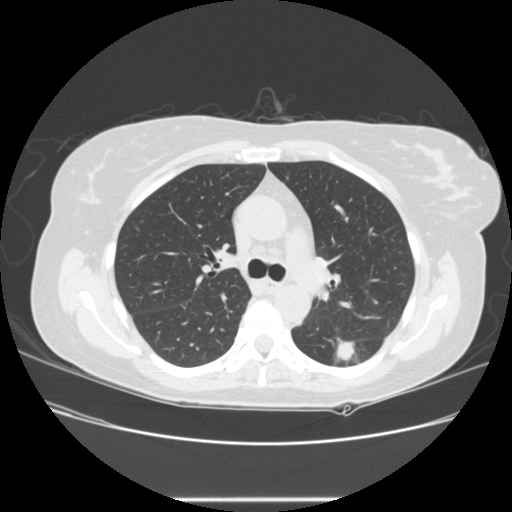
Axial chest CT slice 164 of 245 (counted from the lowest slice); tube voltage 120 kVp, convolution kernel STANDARD; slices 1.25 mm thick, image width 374 mm.
Pulmonary nodule at left=332, top=337, right=356, bottom=364 (box = the union of the readers' outlines on this slice), outlined by all four readers; median longest diameter on this slice 18.2 mm (readers' outlines 17.3–23.8 mm). Median ratings and the readers' spread, for the whole nodule: texture 5/5 (solid), all four readers agreeing; median margin 3.5/5 (readers ranged 1/5 (indistinct) to 4/5); median sphericity 2.5/5 (readers ranged 2/5 to 4/5); calcification absent from all four readers; internal structure soft tissue from all four readers; subtlety 5/5, all four readers agreeing; malignancy likelihood 5/5 at the median of four readers, spread 4–5. Scale key (1–5): texture non-solid→solid, margin indistinct→circumscribed, sphericity linear→round, subtlety extremely subtle→obvious, malignancy likelihood highly unlikely→highly suspicious of cancer. Box edges are in pixels from the top-left corner of the image.